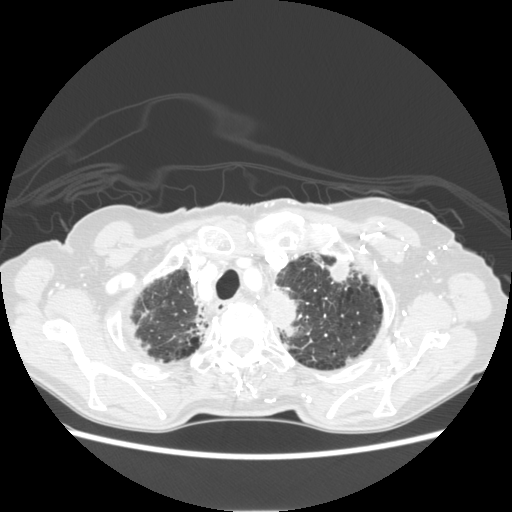
Chest CT, axial plane, 120 kVp, kernel STANDARD. Slice 111/131 from the bottom of the scan; thickness 2.50 mm; image width 360 mm.
Pulmonary nodule, outlined by all four readers. Box on this slice left=322, top=259, right=355, bottom=284, the union of the readers' outlines on this slice; median longest diameter on this slice 19.2 mm (readers' outlines 16.2–23.0 mm). Ratings, median across the readers with their spread, for the whole nodule: texture 5/5 (solid), all four readers agreeing; median margin 4.5/5 (readers ranged 3/5 to 5/5 (circumscribed)); median sphericity 5/5 (round) (readers ranged 3/5 (ovoid) to 5/5 (round)); calcification absent, all four readers agreeing; internal structure soft tissue, all four readers agreeing; subtlety 4.5/5 at the median of four readers, spread 3–5; median malignancy likelihood 4.5/5 (readers ranged 2–5). Scale key (1–5): texture non-solid→solid, margin indistinct→circumscribed, sphericity linear→round, subtlety extremely subtle→obvious, malignancy likelihood highly unlikely→highly suspicious of cancer. Box edges are in pixels from the top-left corner of the image.